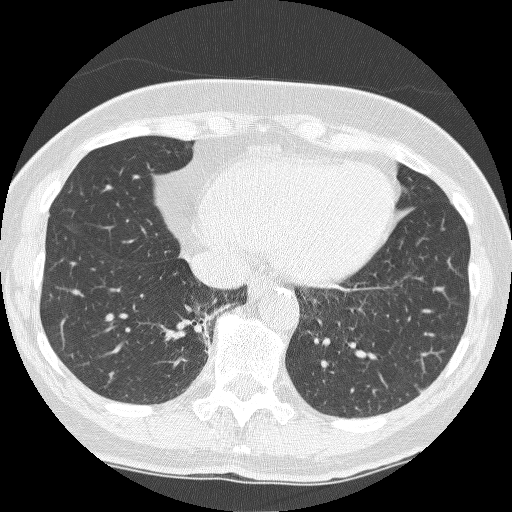
Axial slice 76 of 250 of a chest CT (slice 1 is the lowest), reconstructed with the BONE kernel at 120 kVp; 1.25 mm slice thickness and 300 mm image width.
Pulmonary nodule, outlined by three of the four readers, one of them on this slice. Box on this slice left=419, top=390, right=424, bottom=394, the one reader's outline on this slice; longest diameter on this slice 3.4 mm. Median ratings and the readers' spread, for the whole nodule: texture 5/5 (solid) at the median of three readers, spread 4/5 to 5/5 (solid); median margin 4/5 (readers ranged 4/5 to 5/5 (circumscribed)); sphericity 3/5 (ovoid) at the median of three readers, spread 3/5 (ovoid) to 4/5; calcification absent from all three readers; internal structure soft tissue from all three readers; subtlety 5/5 at the median of three readers, spread 4–5; malignancy likelihood 4/5 at the median of three readers, spread 3–4. Scale key (1–5): texture non-solid→solid, margin indistinct→circumscribed, sphericity linear→round, subtlety extremely subtle→obvious, malignancy likelihood highly unlikely→highly suspicious of cancer. Box edges are in pixels from the top-left corner of the image.